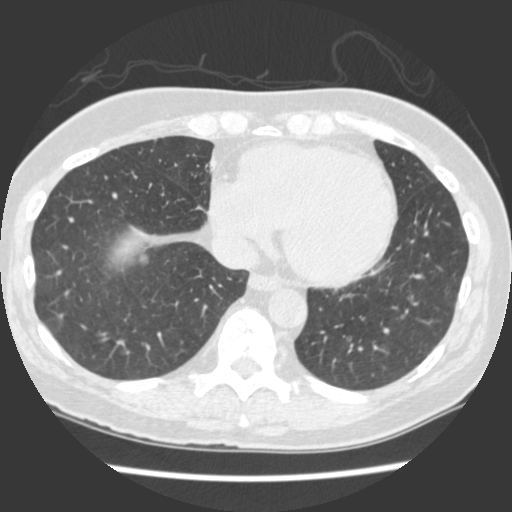
Axial chest CT slice 100 of 429 (counted from the lowest slice); 1.25 mm thick, image width 300 mm. Pulmonary nodule outlined by one of the four readers; box left=139, top=256, right=147, bottom=265 (that reader's outline on this slice); longest diameter on this slice 7.1 mm. Ratings by that reader, for the whole nodule: texture 4/5; margin 3/5; sphericity 5/5 (round); calcification absent; internal structure soft tissue; subtlety 3/5; malignancy likelihood 3/5. Scale key (1–5): texture non-solid→solid, margin indistinct→circumscribed, sphericity linear→round, subtlety extremely subtle→obvious, malignancy likelihood highly unlikely→highly suspicious of cancer. Box edges are in pixels from the top-left corner of the image.
Acquired at 120 kVp and reconstructed with the STANDARD kernel.